Axial chest CT slice 157 of 232 (counted from the lowest slice); tube voltage 120 kVp, convolution kernel STANDARD; slices 1.25 mm thick, image width 400 mm.
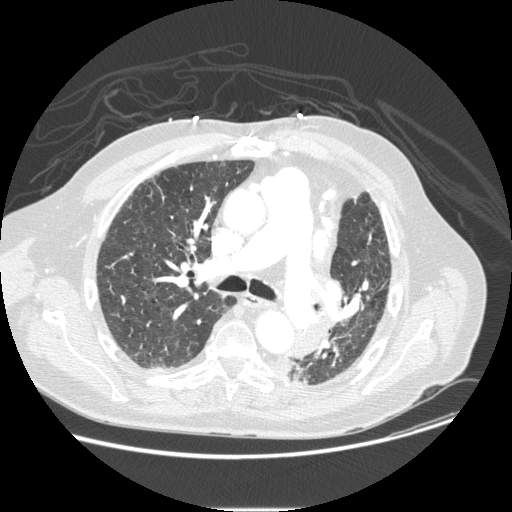
Pulmonary nodule at left=361, top=304, right=364, bottom=311 (box = the one reader's outline on this slice), outlined by all four readers, one of them on this slice; longest diameter on this slice 5.7 mm. The readers' prevailing ratings and who disagreed, for the whole nodule: texture 5/5 (solid) from all four readers; margin split among the readers: 4/5 (two), 5/5 (circumscribed) (two); sphericity 3/5 (ovoid), all four readers agreeing; calcification absent from all four readers; internal structure soft tissue, all four readers agreeing; subtlety split among the readers: 4/5 (two), 5/5 (two); malignancy likelihood split among the readers: 2/5 (one), 3/5 (one), 4/5 (one), 5/5 (one). Scale key (1–5): texture non-solid→solid, margin indistinct→circumscribed, sphericity linear→round, subtlety extremely subtle→obvious, malignancy likelihood highly unlikely→highly suspicious of cancer. Box edges are in pixels from the top-left corner of the image.